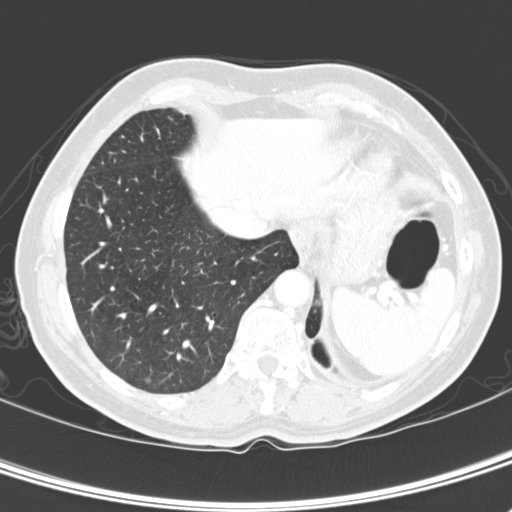
Axial chest CT slice 51 of 280 (counted from the lowest slice); tube voltage 120 kVp, convolution kernel D; slices 2.00 mm thick, image width 314 mm.
Pulmonary nodule, outlined by three of the four readers, two of them on this slice. Box on this slice left=145, top=378, right=151, bottom=384, the union of the readers' outlines on this slice; longest diameter on this slice 4.1–4.4 mm across the two outlines. The readers' ratings, as ranges where they differ, for the whole nodule: texture from 4/5 to 5/5 (solid) across the three readers; margin from 4/5 to 5/5 (circumscribed) across the three readers; sphericity from 4/5 to 5/5 (round) across the three readers; calcification absent from all three readers; internal structure soft tissue from all three readers; subtlety rated between 1 and 4 out of 5 by the three readers; malignancy likelihood rated between 2 and 3 out of 5 by the three readers. Scale key (1–5): texture non-solid→solid, margin indistinct→circumscribed, sphericity linear→round, subtlety extremely subtle→obvious, malignancy likelihood highly unlikely→highly suspicious of cancer. Box edges are in pixels from the top-left corner of the image.